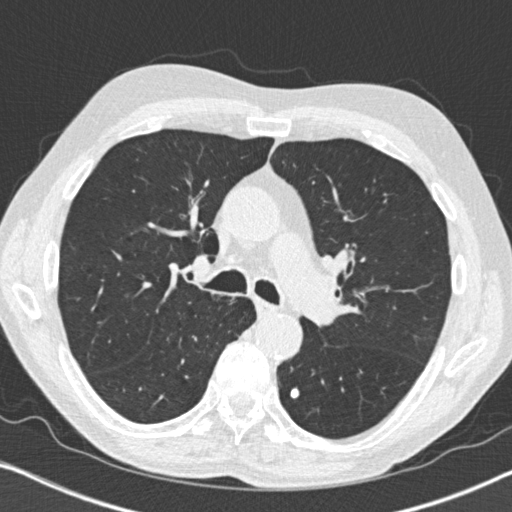
Axial slice 496 of 764 of a chest CT (slice 1 is the lowest), reconstructed with the B31f kernel at 120 kVp; 1.00 mm slice thickness and 331 mm image width.
Pulmonary nodule, outlined by all four readers. Box on this slice left=288, top=387, right=301, bottom=400, the union of the readers' outlines on this slice; median longest diameter on this slice 7.9 mm (readers' outlines 7.0–9.0 mm). Median ratings and the readers' spread, for the whole nodule: texture 5/5 (solid), all four readers agreeing; margin 5/5 (circumscribed), all four readers agreeing; sphericity 5/5 (round) at the median of four readers, spread 4/5 to 5/5 (round); calcification solid calcification, all four readers agreeing; internal structure soft tissue, all four readers agreeing; subtlety 5/5 from all four readers; malignancy likelihood 1/5 from all four readers. Scale key (1–5): texture non-solid→solid, margin indistinct→circumscribed, sphericity linear→round, subtlety extremely subtle→obvious, malignancy likelihood highly unlikely→highly suspicious of cancer. Box edges are in pixels from the top-left corner of the image.